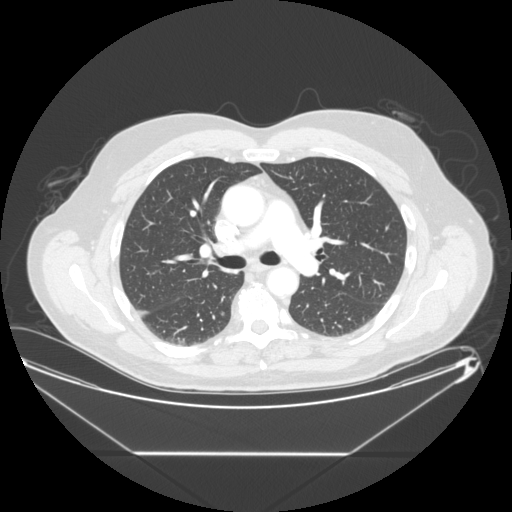
Axial chest CT slice 162 of 265 (counted from the lowest slice); 1.25 mm thick, image width 452 mm. Pulmonary nodule, outlined by three of the four readers, two of them on this slice. Box on this slice left=219, top=311, right=225, bottom=316, the union of the readers' outlines on this slice; median longest diameter on this slice 4.1 mm (readers' outlines 2.0–6.2 mm). Median ratings and the readers' spread, for the whole nodule: texture 5/5 (solid), all three readers agreeing; margin 5/5 (circumscribed) from all three readers; sphericity 5/5 (round) at the median of three readers, spread 4/5 to 5/5 (round); calcification: solid calcification (two), absent (one); internal structure soft tissue, all three readers agreeing; median subtlety 4/5 (readers ranged 3–5); malignancy likelihood 1/5, all three readers agreeing. Scale key (1–5): texture non-solid→solid, margin indistinct→circumscribed, sphericity linear→round, subtlety extremely subtle→obvious, malignancy likelihood highly unlikely→highly suspicious of cancer. Box edges are in pixels from the top-left corner of the image.
Tube voltage 120 kVp; convolution kernel STANDARD.